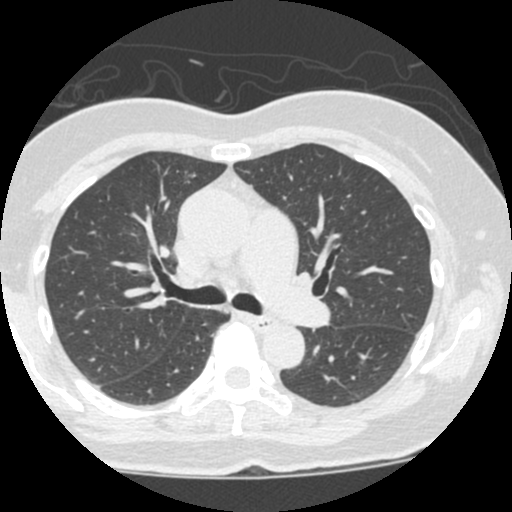
This is axial slice 334 of 490 (slice 1 is the lowest) of a chest CT; the image is 280 mm wide and the slice is 1.25 mm thick. No nodule of 3 mm or larger was outlined by any of the four readers on this slice.
Acquired at 120 kVp and reconstructed with the STANDARD kernel.